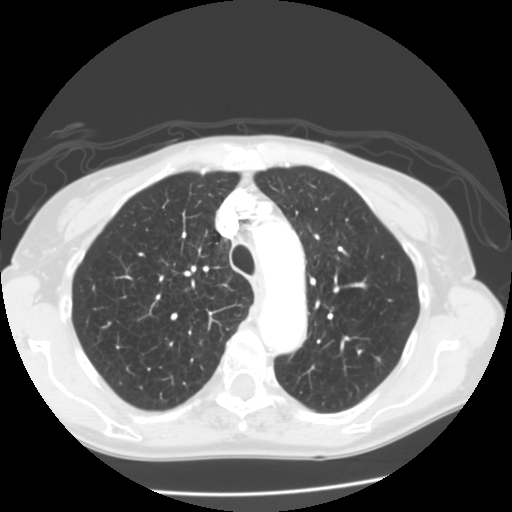
Axial chest CT slice 107 of 141 (counted from the lowest slice); tube voltage 120 kVp, convolution kernel STANDARD; slices 2.50 mm thick, image width 320 mm.
Pulmonary nodule, outlined by three of the four readers, two of them on this slice. Box on this slice left=372, top=354, right=382, bottom=362, the union of the readers' outlines on this slice; median longest diameter on this slice 5.6 mm (readers' outlines 3.5–7.6 mm). Median ratings and the readers' spread, for the whole nodule: median texture 5/5 (solid) (readers ranged 4/5 to 5/5 (solid)); margin 4/5, all three readers agreeing; sphericity 3/5 (ovoid) at the median of three readers, spread 2/5 to 5/5 (round); calcification absent, all three readers agreeing; internal structure soft tissue from all three readers; subtlety 4/5 at the median of three readers, spread 3–5; median malignancy likelihood 4/5 (readers ranged 3–4). Scale key (1–5): texture non-solid→solid, margin indistinct→circumscribed, sphericity linear→round, subtlety extremely subtle→obvious, malignancy likelihood highly unlikely→highly suspicious of cancer. Box edges are in pixels from the top-left corner of the image.